Axial chest CT slice 227 of 497 (counted from the lowest slice); tube voltage 120 kVp, convolution kernel STANDARD; slices 1.25 mm thick, image width 360 mm.
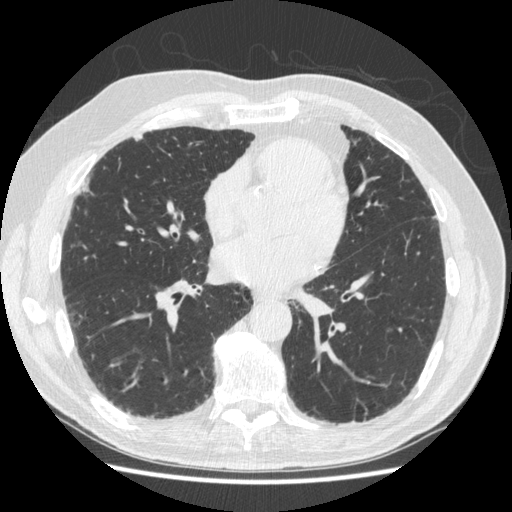
Pulmonary nodule at left=133, top=132, right=144, bottom=140 (box = the one reader's outline on this slice), outlined by all four readers, one of them on this slice; longest diameter on this slice 9.0 mm. Median ratings and the readers' spread, for the whole nodule: median texture 5/5 (solid) (readers ranged 1/5 (non-solid) to 5/5 (solid)); margin 3/5 at the median of four readers, spread 2/5 to 4/5; sphericity 3.5/5 at the median of four readers, spread 3/5 (ovoid) to 5/5 (round); calcification absent from all four readers; internal structure soft tissue, all four readers agreeing; subtlety 4/5 at the median of four readers, spread 1–5; median malignancy likelihood 3/5 (readers ranged 2–4). Scale key (1–5): texture non-solid→solid, margin indistinct→circumscribed, sphericity linear→round, subtlety extremely subtle→obvious, malignancy likelihood highly unlikely→highly suspicious of cancer. Box edges are in pixels from the top-left corner of the image.